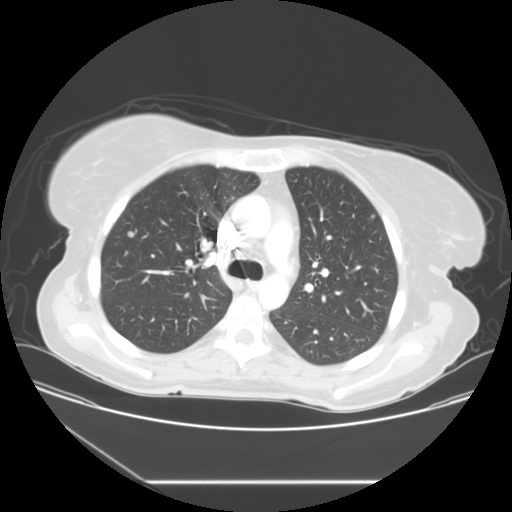
Axial slice 83 of 117 of a chest CT (slice 1 is the lowest), reconstructed with the STANDARD kernel at 120 kVp; 2.50 mm slice thickness and 400 mm image width.
Two pulmonary nodules are outlined on this slice; from the image's left to its right: (1) Pulmonary nodule, outlined by all four readers. Box on this slice left=127, top=231, right=135, bottom=238, the union of the readers' outlines on this slice; longest diameter on this slice 5.0–7.0 mm across the four outlines. Ratings across the readers, for the whole nodule: texture 5/5 (solid) from all four readers; margin from 4/5 to 5/5 (circumscribed) across the four readers; sphericity from 4/5 to 5/5 (round) across the four readers; calcification absent from all four readers; internal structure soft tissue from all four readers; subtlety from 3/5 to 4/5 across the four readers; malignancy likelihood 2–3/5 (the readers disagree). (2) Pulmonary nodule, outlined by two of the four readers. Box on this slice left=371, top=215, right=375, bottom=218, the union of the readers' outlines on this slice; median longest diameter on this slice 3.7 mm (readers' outlines 3.5–3.9 mm). Ratings, median across the readers with their spread, for the whole nodule: texture 5/5 (solid), both readers agreeing; margin 5/5 (circumscribed) from both readers; sphericity 5/5 (round) from both readers; calcification absent, both readers agreeing; internal structure soft tissue, both readers agreeing; subtlety 3/5, both readers agreeing; malignancy likelihood 2.5/5 at the median of two readers, spread 2–3. Scale key (1–5): texture non-solid→solid, margin indistinct→circumscribed, sphericity linear→round, subtlety extremely subtle→obvious, malignancy likelihood highly unlikely→highly suspicious of cancer. Box edges are in pixels from the top-left corner of the image.